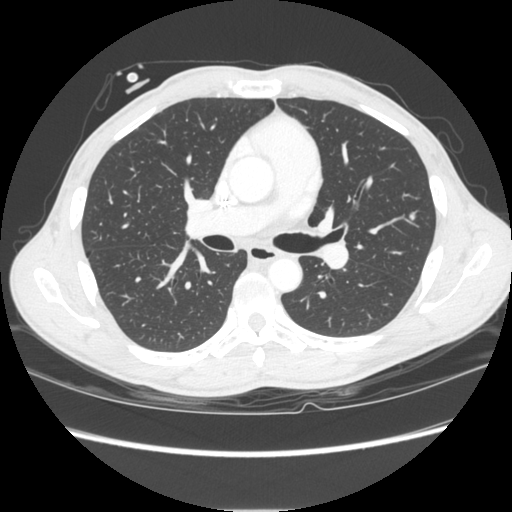
Slice 152/261 of a chest CT, counting up from the lowest; image width 350 mm, slice thickness 1.25 mm. Pulmonary nodule at left=408, top=210, right=418, bottom=221 (box = the union of the readers' outlines on this slice), outlined by all four readers; longest diameter on this slice 6.9 mm on average over the four outlines (5.8–8.3 mm). Ratings, by the readers' most common answer with dissent counted, for the whole nodule: texture 5/5 (solid), all four readers agreeing; margin 5/5 (circumscribed) from all four readers; sphericity 4/5 by two of four readers; the rest gave 3/5 (ovoid) (one), 5/5 (round) (one); calcification absent from all four readers; internal structure soft tissue from all four readers; subtlety split among the readers: 3/5 (two), 4/5 (two); malignancy likelihood 3/5 by two of four readers; the rest gave 2/5 (one), 4/5 (one). Scale key (1–5): texture non-solid→solid, margin indistinct→circumscribed, sphericity linear→round, subtlety extremely subtle→obvious, malignancy likelihood highly unlikely→highly suspicious of cancer. Box edges are in pixels from the top-left corner of the image.
Tube voltage 120 kVp; convolution kernel STANDARD.